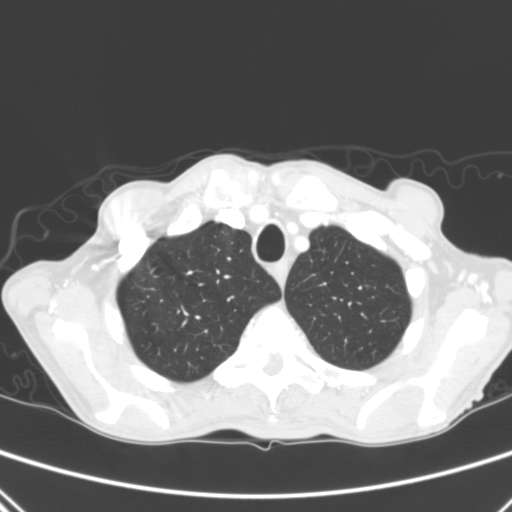
Chest CT, axial plane, 120 kVp, kernel B. Slice 246/290 from the bottom of the scan; thickness 2.00 mm; image width 327 mm.
Pulmonary nodule, outlined by one of the four readers. Box on this slice left=365, top=285, right=370, bottom=289, that reader's outline on this slice; longest diameter on this slice 3.4 mm. That reader's ratings, for the whole nodule: texture 5/5 (solid); margin 5/5 (circumscribed); sphericity 5/5 (round); calcification absent; internal structure soft tissue; subtlety 5/5; malignancy likelihood 3/5. Scale key (1–5): texture non-solid→solid, margin indistinct→circumscribed, sphericity linear→round, subtlety extremely subtle→obvious, malignancy likelihood highly unlikely→highly suspicious of cancer. Box edges are in pixels from the top-left corner of the image.